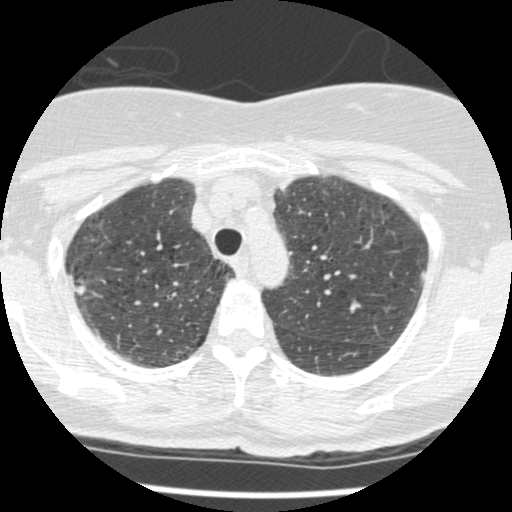
Axial slice 382 of 465 of a chest CT (slice 1 is the lowest), reconstructed with the STANDARD kernel at 120 kVp; 1.25 mm slice thickness and 300 mm image width.
Pulmonary nodule at left=76, top=286, right=86, bottom=295 (box = that reader's outline on this slice), outlined by one of the four readers; longest diameter on this slice 6.3 mm. Ratings by that reader, for the whole nodule: texture 5/5 (solid); margin 4/5; sphericity 4/5; calcification absent; internal structure soft tissue; subtlety 3/5; malignancy likelihood 2/5. Scale key (1–5): texture non-solid→solid, margin indistinct→circumscribed, sphericity linear→round, subtlety extremely subtle→obvious, malignancy likelihood highly unlikely→highly suspicious of cancer. Box edges are in pixels from the top-left corner of the image.